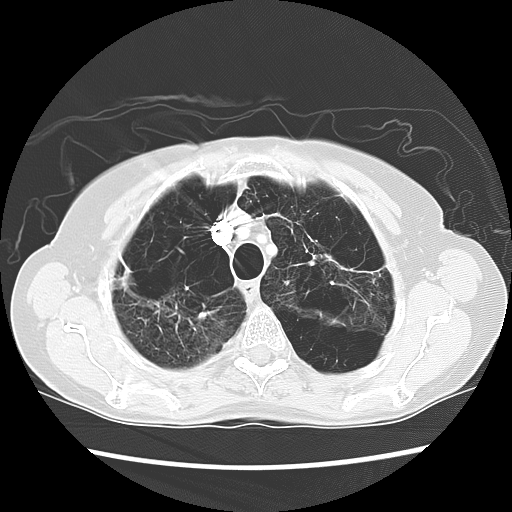
Axial chest CT slice 98 of 127 (counted from the lowest slice); tube voltage 120 kVp, convolution kernel LUNG; slices 2.50 mm thick, image width 330 mm.
Two pulmonary nodules on this slice, listed from the image's left to its right. (1) Pulmonary nodule at left=199, top=312, right=207, bottom=318 (box = the union of the readers' outlines on this slice), outlined by two of the four readers; longest diameter on this slice 4.3–5.8 mm across the two outlines. The readers' ratings, as ranges where they differ, for the whole nodule: texture 5/5 (solid) from both readers; margin from 3/5 to 5/5 (circumscribed) across the two readers; sphericity 3/5 (ovoid) from both readers; calcification absent from both readers; internal structure soft tissue, both readers agreeing; subtlety 4/5, both readers agreeing; malignancy likelihood 3/5, both readers agreeing. (2) Pulmonary nodule at left=383, top=295, right=388, bottom=299 (box = that reader's outline on this slice), outlined by one of the four readers; longest diameter on this slice 3.8 mm. That reader's ratings, for the whole nodule: texture 5/5 (solid); margin 5/5 (circumscribed); sphericity 4/5; calcification absent; internal structure soft tissue; subtlety 3/5; malignancy likelihood 3/5. Scale key (1–5): texture non-solid→solid, margin indistinct→circumscribed, sphericity linear→round, subtlety extremely subtle→obvious, malignancy likelihood highly unlikely→highly suspicious of cancer. Box edges are in pixels from the top-left corner of the image.